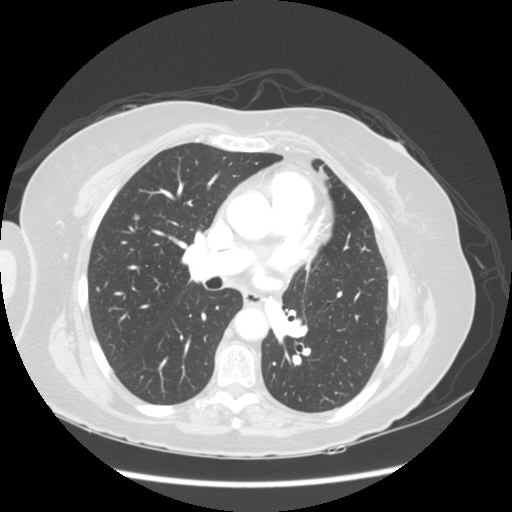
One axial slice (91 of 141, counting up from the lowest) of a chest CT acquired at 120 kVp with the STANDARD kernel; the image is 360 mm wide and the slice is 2.50 mm thick.
Pulmonary nodule, outlined by two of the four readers. Box on this slice left=133, top=213, right=140, bottom=222, the union of the readers' outlines on this slice; median longest diameter on this slice 5.4 mm (readers' outlines 4.1–6.7 mm). Median ratings and the readers' spread, for the whole nodule: texture 4.5/5 at the median of two readers, spread 4/5 to 5/5 (solid); median margin 2.5/5 (readers ranged 2/5 to 3/5); sphericity 3/5 (ovoid) from both readers; calcification absent from both readers; internal structure soft tissue, both readers agreeing; subtlety 4/5 at the median of two readers, spread 3–5; median malignancy likelihood 2.5/5 (readers ranged 2–3). Scale key (1–5): texture non-solid→solid, margin indistinct→circumscribed, sphericity linear→round, subtlety extremely subtle→obvious, malignancy likelihood highly unlikely→highly suspicious of cancer. Box edges are in pixels from the top-left corner of the image.